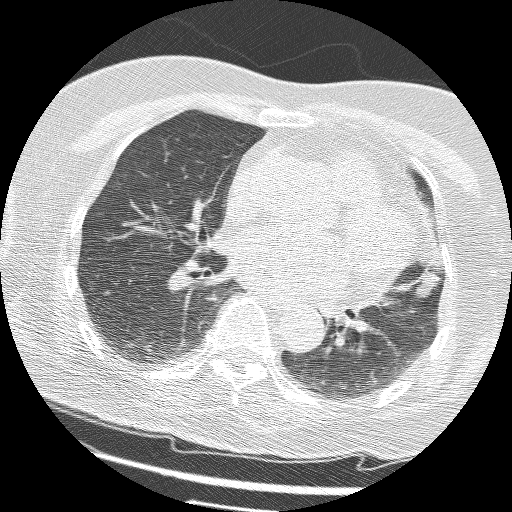
Axial chest CT slice 66 of 161 (counted from the lowest slice); tube voltage 120 kVp, convolution kernel BONE; slices 1.25 mm thick, image width 281 mm.
Pulmonary nodule at left=414, top=269, right=440, bottom=299 (box = the union of the readers' outlines on this slice), outlined by all four readers; median longest diameter on this slice 16.8 mm (readers' outlines 15.7–17.2 mm). Ratings, median across the readers with their spread, for the whole nodule: texture 5/5 (solid), all four readers agreeing; median margin 4/5 (readers ranged 3/5 to 5/5 (circumscribed)); sphericity 3/5 (ovoid) at the median of four readers, spread 3/5 (ovoid) to 4/5; calcification absent, all four readers agreeing; internal structure soft tissue from all four readers; subtlety 5/5, all four readers agreeing; malignancy likelihood 5/5 from all four readers. Scale key (1–5): texture non-solid→solid, margin indistinct→circumscribed, sphericity linear→round, subtlety extremely subtle→obvious, malignancy likelihood highly unlikely→highly suspicious of cancer. Box edges are in pixels from the top-left corner of the image.